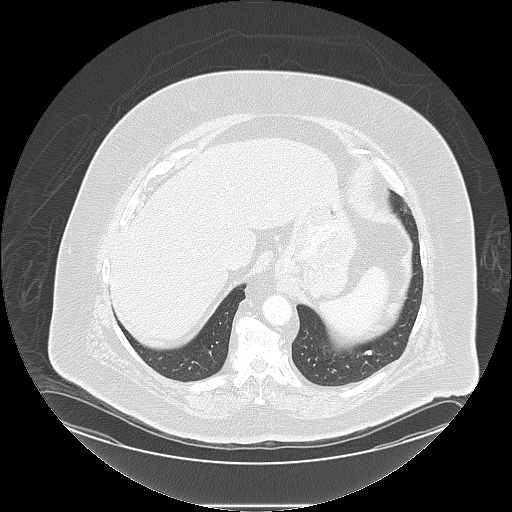
One axial slice (17 of 117, counting up from the lowest) of a chest CT acquired at 120 kVp with the LUNG kernel; the image is 500 mm wide and the slice is 2.50 mm thick.
Pulmonary nodule outlined by three of the four readers; box left=364, top=349, right=372, bottom=356 (the union of the readers' outlines on this slice); median longest diameter on this slice 7.4 mm (readers' outlines 7.4–7.9 mm). Ratings, median across the readers with their spread, for the whole nodule: texture 5/5 (solid) from all three readers; margin 5/5 (circumscribed), all three readers agreeing; sphericity 3/5 (ovoid) at the median of three readers, spread 2/5 to 4/5; calcification: solid calcification (two), absent (one); internal structure soft tissue from all three readers; subtlety 3/5 at the median of three readers, spread 2–4; malignancy likelihood 1/5 at the median of three readers, spread 1–2. Scale key (1–5): texture non-solid→solid, margin indistinct→circumscribed, sphericity linear→round, subtlety extremely subtle→obvious, malignancy likelihood highly unlikely→highly suspicious of cancer. Box edges are in pixels from the top-left corner of the image.